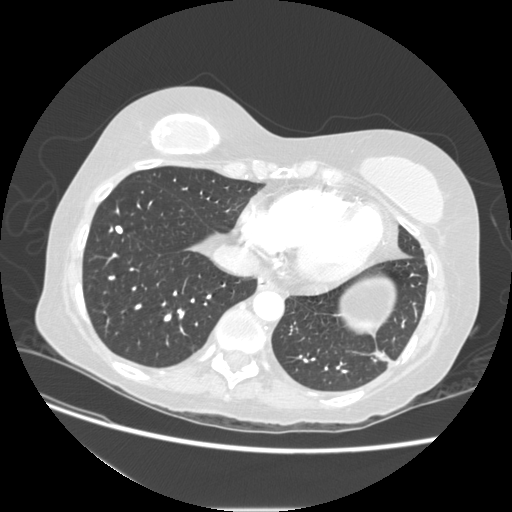
Axial chest CT slice 67 of 232 (counted from the lowest slice); 1.25 mm thick, image width 360 mm. Pulmonary nodule at left=115, top=225, right=123, bottom=234 (box = the union of the readers' outlines on this slice), outlined by all four readers; the four outlines give a longest diameter on this slice between 7.0 and 8.0 mm. The readers' ratings, as ranges where they differ, for the whole nodule: texture 5/5 (solid) from all four readers; margin 5/5 (circumscribed), all four readers agreeing; sphericity from 3/5 (ovoid) to 5/5 (round) across the four readers; calcification: solid calcification (three), absent (one); internal structure soft tissue from all four readers; subtlety rated between 3 and 5 out of 5 by the four readers; malignancy likelihood rated between 1 and 2 out of 5 by the four readers. Scale key (1–5): texture non-solid→solid, margin indistinct→circumscribed, sphericity linear→round, subtlety extremely subtle→obvious, malignancy likelihood highly unlikely→highly suspicious of cancer. Box edges are in pixels from the top-left corner of the image.
Tube voltage 120 kVp; convolution kernel STANDARD.